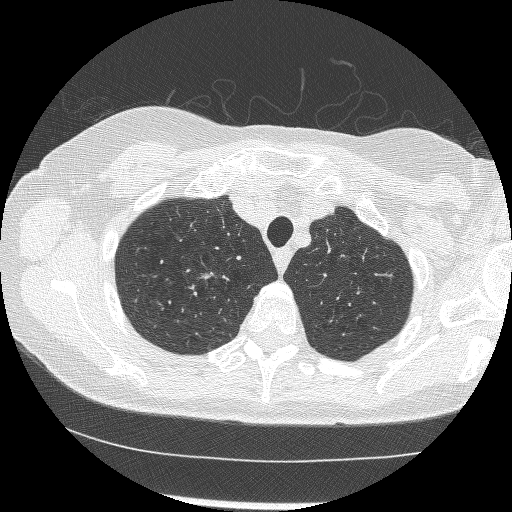
Chest CT, axial plane, 120 kVp, kernel BONE. Slice 208/246 from the bottom of the scan; thickness 1.25 mm; image width 300 mm.
Pulmonary nodule, outlined by all four readers. Box on this slice left=199, top=272, right=214, bottom=280, the union of the readers' outlines on this slice; longest diameter on this slice 6.9 mm on average over the four outlines (5.8–8.9 mm). The readers' prevailing ratings and who disagreed, for the whole nodule: texture 5/5 (solid) by two of four readers; the rest gave 3/5 (part-solid) (one), 4/5 (one); margin 3/5 by two of four readers; the rest gave 1/5 (indistinct) (one), 2/5 (one); sphericity 2/5 by three of four readers; the rest gave 3/5 (ovoid) (one); calcification absent from all four readers; internal structure soft tissue, all four readers agreeing; subtlety 3/5 by two of four readers; the rest gave 4/5 (one), 5/5 (one); malignancy likelihood 4/5 by two of four readers; the rest gave 3/5 (one), 5/5 (one). Scale key (1–5): texture non-solid→solid, margin indistinct→circumscribed, sphericity linear→round, subtlety extremely subtle→obvious, malignancy likelihood highly unlikely→highly suspicious of cancer. Box edges are in pixels from the top-left corner of the image.